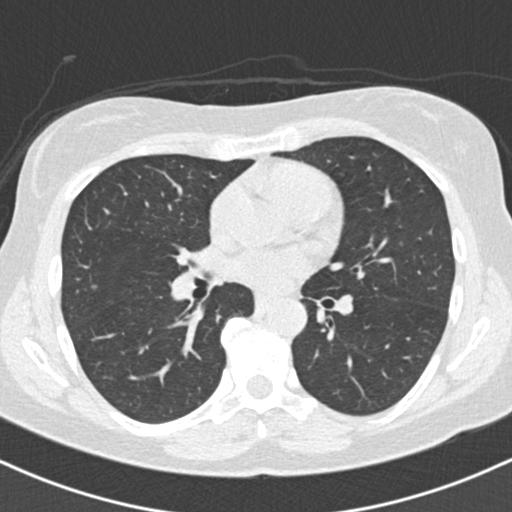
One axial slice (100 of 182, counting up from the lowest) of a chest CT acquired at 120 kVp with the B30f kernel; the image is 320 mm wide and the slice is 2.00 mm thick.
Pulmonary nodule outlined by all four readers; box left=90, top=285, right=97, bottom=290 (the union of the readers' outlines on this slice); longest diameter on this slice 4.0 mm on average over the four outlines (3.2–4.8 mm). The readers' prevailing ratings and who disagreed, for the whole nodule: texture split among the readers: 4/5 (two), 5/5 (solid) (two); margin 5/5 (circumscribed) by two of four readers; the rest gave 3/5 (one), 4/5 (one); sphericity split among the readers: 4/5 (two), 5/5 (round) (two); calcification absent, all four readers agreeing; internal structure soft tissue, all four readers agreeing; most readers (three of four) put subtlety at 3/5, others 5/5 (one); malignancy likelihood 2/5 by two of four readers; the rest gave 3/5 (one), 4/5 (one). Scale key (1–5): texture non-solid→solid, margin indistinct→circumscribed, sphericity linear→round, subtlety extremely subtle→obvious, malignancy likelihood highly unlikely→highly suspicious of cancer. Box edges are in pixels from the top-left corner of the image.